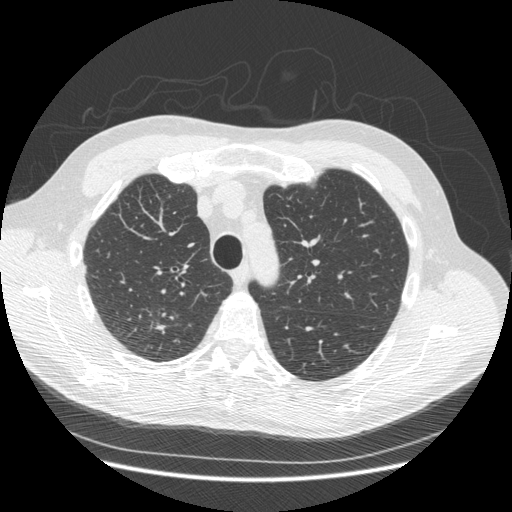
One axial slice (370 of 493, counting up from the lowest) of a chest CT acquired at 120 kVp with the STANDARD kernel; the image is 380 mm wide and the slice is 1.25 mm thick.
Pulmonary nodule at left=154, top=324, right=166, bottom=333 (box = the union of the readers' outlines on this slice), outlined by three of the four readers; the three outlines give a longest diameter on this slice between 8.0 and 8.5 mm. Ratings across the readers, for the whole nodule: texture from 4/5 to 5/5 (solid) across the three readers; margin 3/5 from all three readers; sphericity from 2/5 to 4/5 across the three readers; calcification absent, all three readers agreeing; internal structure soft tissue, all three readers agreeing; subtlety 2–5/5 (the readers disagree); malignancy likelihood rated between 2 and 4 out of 5 by the three readers. Scale key (1–5): texture non-solid→solid, margin indistinct→circumscribed, sphericity linear→round, subtlety extremely subtle→obvious, malignancy likelihood highly unlikely→highly suspicious of cancer. Box edges are in pixels from the top-left corner of the image.